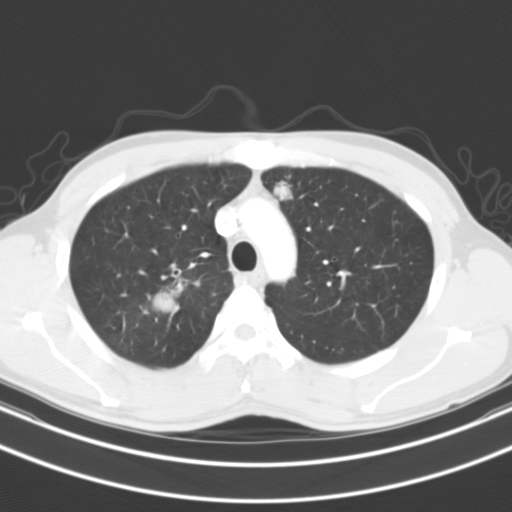
Axial chest CT slice 75 of 104 (counted from the lowest slice); 3.00 mm thick, image width 326 mm. Pulmonary nodule outlined by three of the four readers; box left=274, top=181, right=293, bottom=201 (the union of the readers' outlines on this slice); median longest diameter on this slice 13.5 mm (readers' outlines 12.7–14.9 mm). Median ratings and the readers' spread, for the whole nodule: median texture 5/5 (solid) (readers ranged 4/5 to 5/5 (solid)); median margin 3/5 (readers ranged 2/5 to 4/5); median sphericity 4/5 (readers ranged 3/5 (ovoid) to 4/5); calcification absent from all three readers; internal structure soft tissue, all three readers agreeing; median subtlety 5/5 (readers ranged 4–5); malignancy likelihood 4/5 at the median of three readers, spread 1–5. Scale key (1–5): texture non-solid→solid, margin indistinct→circumscribed, sphericity linear→round, subtlety extremely subtle→obvious, malignancy likelihood highly unlikely→highly suspicious of cancer. Box edges are in pixels from the top-left corner of the image.
Scan settings: 130 kVp, B31s reconstruction kernel.